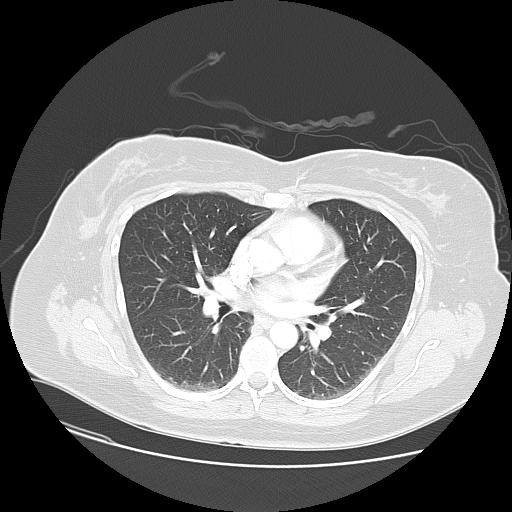
One axial slice (59 of 109, counting up from the lowest) of a chest CT acquired at 120 kVp with the LUNG kernel; the image is 400 mm wide and the slice is 2.50 mm thick.
None of the four readers outlined a nodule of 3 mm or more on this slice.